One axial slice (95 of 131, counting up from the lowest) of a chest CT acquired at 120 kVp with the B31f kernel; the image is 369 mm wide and the slice is 3.00 mm thick.
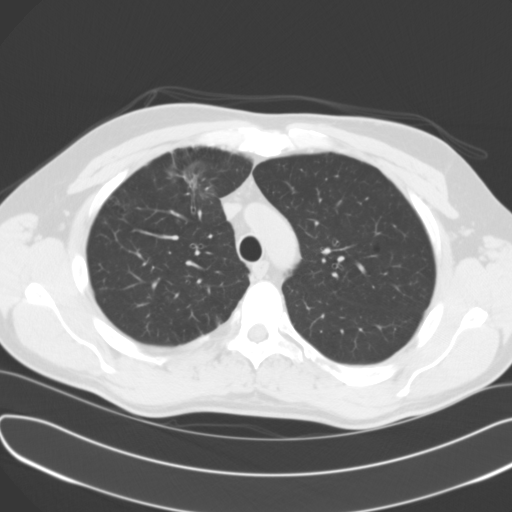
Pulmonary nodule at left=166, top=161, right=217, bottom=200 (box = the union of the readers' outlines on this slice), outlined by all four readers, three of them on this slice; median longest diameter on this slice 20.6 mm (readers' outlines 9.7–41.6 mm). Median ratings and the readers' spread, for the whole nodule: median texture 5/5 (solid) (readers ranged 4/5 to 5/5 (solid)); median margin 2.5/5 (readers ranged 1/5 (indistinct) to 4/5); median sphericity 3.5/5 (readers ranged 2/5 to 5/5 (round)); calcification absent from all four readers; internal structure soft tissue from all four readers; median subtlety 5/5 (readers ranged 2–5); median malignancy likelihood 4.5/5 (readers ranged 1–5). Scale key (1–5): texture non-solid→solid, margin indistinct→circumscribed, sphericity linear→round, subtlety extremely subtle→obvious, malignancy likelihood highly unlikely→highly suspicious of cancer. Box edges are in pixels from the top-left corner of the image.